Chest CT, axial plane, 130 kVp, kernel B31s. Slice 63/115 from the bottom of the scan; thickness 3.00 mm; image width 334 mm.
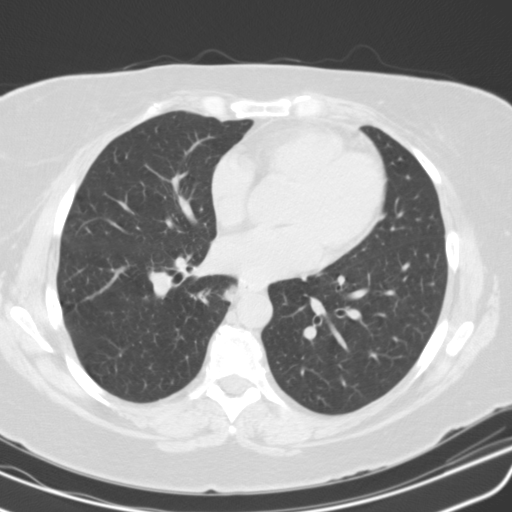
Pulmonary nodule at left=222, top=284, right=238, bottom=303 (box = the union of the readers' outlines on this slice), outlined by three of the four readers; median longest diameter on this slice 12.0 mm (readers' outlines 12.0–12.3 mm). Ratings, median across the readers with their spread, for the whole nodule: median texture 5/5 (solid) (readers ranged 4/5 to 5/5 (solid)); margin 3/5 at the median of three readers, spread 2/5 to 4/5; sphericity 3/5 (ovoid) at the median of three readers, spread 2/5 to 5/5 (round); calcification absent, all three readers agreeing; internal structure soft tissue from all three readers; median subtlety 5/5 (readers ranged 4–5); malignancy likelihood 4/5 from all three readers. Scale key (1–5): texture non-solid→solid, margin indistinct→circumscribed, sphericity linear→round, subtlety extremely subtle→obvious, malignancy likelihood highly unlikely→highly suspicious of cancer. Box edges are in pixels from the top-left corner of the image.